One axial slice (154 of 237, counting up from the lowest) of a chest CT acquired at 120 kVp with the STANDARD kernel; the image is 446 mm wide and the slice is 1.25 mm thick.
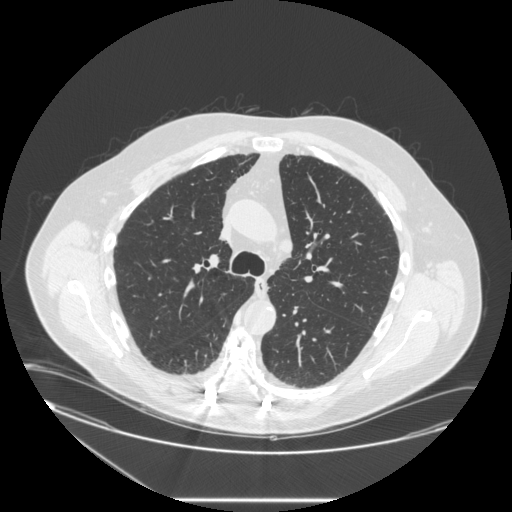
No nodule of 3 mm or larger was outlined by any of the four readers on this slice.